Axial chest CT slice 280 of 471 (counted from the lowest slice); tube voltage 120 kVp, convolution kernel STANDARD; slices 1.25 mm thick, image width 360 mm.
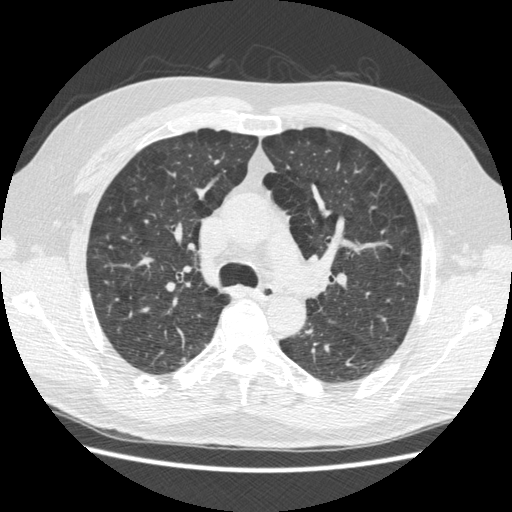
Pulmonary nodule at left=182, top=358, right=186, bottom=363 (box = that reader's outline on this slice), outlined by one of the four readers; longest diameter on this slice 4.1 mm. That reader's ratings, for the whole nodule: texture 2/5; margin 1/5 (indistinct); sphericity 3/5 (ovoid); calcification absent; internal structure soft tissue; subtlety 2/5; malignancy likelihood 3/5. Scale key (1–5): texture non-solid→solid, margin indistinct→circumscribed, sphericity linear→round, subtlety extremely subtle→obvious, malignancy likelihood highly unlikely→highly suspicious of cancer. Box edges are in pixels from the top-left corner of the image.